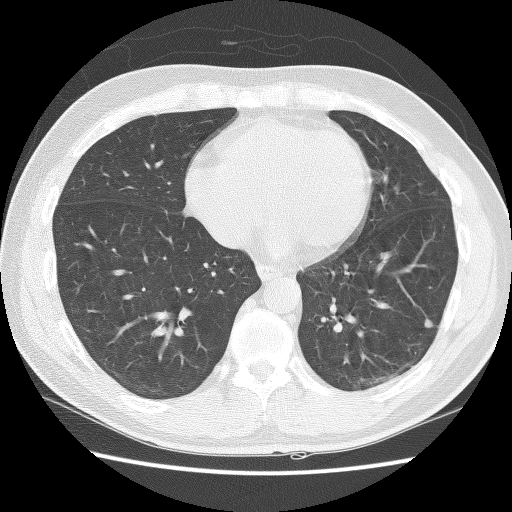
Axial chest CT slice 50 of 127 (counted from the lowest slice); tube voltage 140 kVp, convolution kernel BONE; slices 2.50 mm thick, image width 340 mm.
Pulmonary nodule at left=424, top=318, right=433, bottom=329 (box = the union of the readers' outlines on this slice), outlined by all four readers; median longest diameter on this slice 7.4 mm (readers' outlines 5.9–8.1 mm). Median ratings and the readers' spread, for the whole nodule: texture 4.5/5 at the median of four readers, spread 4/5 to 5/5 (solid); median margin 4.5/5 (readers ranged 4/5 to 5/5 (circumscribed)); sphericity 4/5 from all four readers; calcification absent from all four readers; internal structure soft tissue, all four readers agreeing; subtlety 5/5 at the median of four readers, spread 4–5; malignancy likelihood 3/5 at the median of four readers, spread 3–4. Scale key (1–5): texture non-solid→solid, margin indistinct→circumscribed, sphericity linear→round, subtlety extremely subtle→obvious, malignancy likelihood highly unlikely→highly suspicious of cancer. Box edges are in pixels from the top-left corner of the image.